Axial slice 199 of 245 of a chest CT (slice 1 is the lowest), reconstructed with the BONE kernel at 120 kVp; 1.25 mm slice thickness and 340 mm image width.
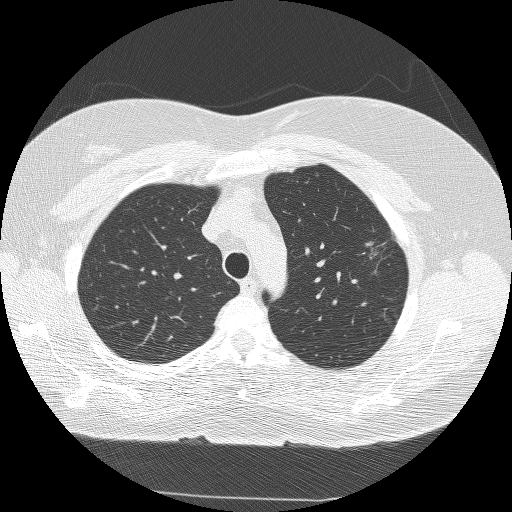
Pulmonary nodule outlined by all four readers, three of them on this slice; box left=365, top=241, right=378, bottom=258 (the union of the readers' outlines on this slice); longest diameter on this slice 8.1 mm on average over the three outlines (6.1–11.8 mm). The readers' prevailing ratings and who disagreed, for the whole nodule: most readers (three of four) put texture at 5/5 (solid), others 4/5 (one); margin split among the readers: 3/5 (two), 4/5 (two); sphericity 3/5 (ovoid) by two of four readers; the rest gave 4/5 (one), 5/5 (round) (one); calcification absent from all four readers; internal structure soft tissue from all four readers; subtlety 5/5 from all four readers; malignancy likelihood 5/5, all four readers agreeing. Scale key (1–5): texture non-solid→solid, margin indistinct→circumscribed, sphericity linear→round, subtlety extremely subtle→obvious, malignancy likelihood highly unlikely→highly suspicious of cancer. Box edges are in pixels from the top-left corner of the image.